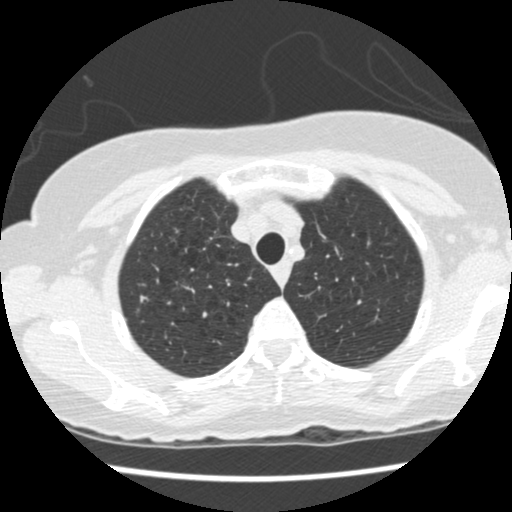
This is axial slice 380 of 458 (slice 1 is the lowest) of a chest CT; the image is 300 mm wide and the slice is 1.25 mm thick. Pulmonary nodule, outlined by all four readers. Box on this slice left=139, top=294, right=148, bottom=303, the union of the readers' outlines on this slice; median longest diameter on this slice 5.1 mm (readers' outlines 4.7–6.2 mm). Median ratings and the readers' spread, for the whole nodule: median texture 4.5/5 (readers ranged 4/5 to 5/5 (solid)); margin 3.5/5 at the median of four readers, spread 3/5 to 4/5; median sphericity 4/5 (readers ranged 4/5 to 5/5 (round)); calcification absent, all four readers agreeing; internal structure soft tissue from all four readers; median subtlety 3.5/5 (readers ranged 3–5); malignancy likelihood 2.5/5 at the median of four readers, spread 2–4. Scale key (1–5): texture non-solid→solid, margin indistinct→circumscribed, sphericity linear→round, subtlety extremely subtle→obvious, malignancy likelihood highly unlikely→highly suspicious of cancer. Box edges are in pixels from the top-left corner of the image.
Scan settings: 120 kVp, STANDARD reconstruction kernel.